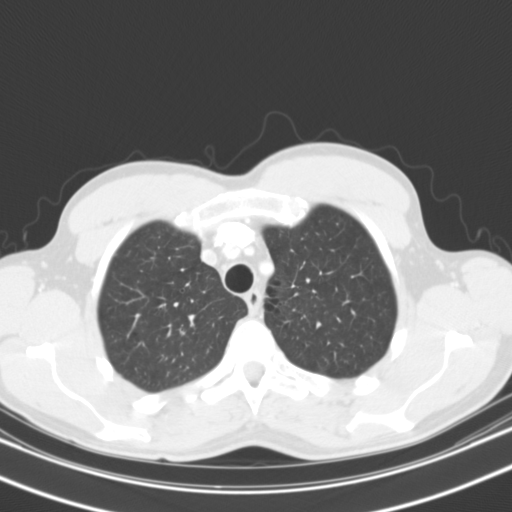
This is axial slice 92 of 119 (slice 1 is the lowest) of a chest CT; the image is 333 mm wide and the slice is 3.00 mm thick. None of the four readers outlined a nodule of 3 mm or more on this slice.
Scan settings: 130 kVp, B31s reconstruction kernel.